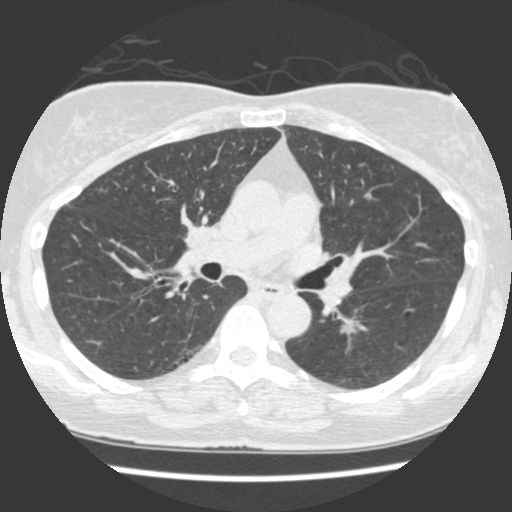
Axial chest CT slice 221 of 429 (counted from the lowest slice); tube voltage 120 kVp, convolution kernel STANDARD; slices 1.25 mm thick, image width 300 mm.
Pulmonary nodule at left=363, top=193, right=373, bottom=201 (box = the union of the readers' outlines on this slice), outlined by two of the four readers; median longest diameter on this slice 5.6 mm (readers' outlines 5.5–5.8 mm). Ratings, median across the readers with their spread, for the whole nodule: texture 5/5 (solid), both readers agreeing; median margin 3.5/5 (readers ranged 2/5 to 5/5 (circumscribed)); sphericity 4/5, both readers agreeing; calcification absent, both readers agreeing; internal structure soft tissue, both readers agreeing; subtlety 3/5 at the median of two readers, spread 2–4; malignancy likelihood 2/5, both readers agreeing. Scale key (1–5): texture non-solid→solid, margin indistinct→circumscribed, sphericity linear→round, subtlety extremely subtle→obvious, malignancy likelihood highly unlikely→highly suspicious of cancer. Box edges are in pixels from the top-left corner of the image.